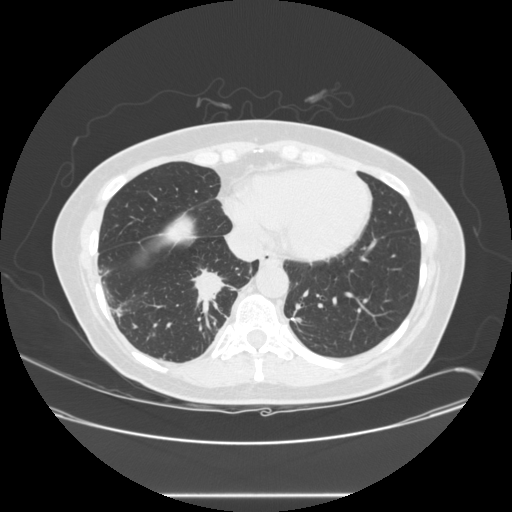
Axial slice 99 of 257 of a chest CT (slice 1 is the lowest), reconstructed with the STANDARD kernel at 120 kVp; 1.25 mm slice thickness and 400 mm image width.
Pulmonary nodule, outlined by all four readers. Box on this slice left=189, top=266, right=237, bottom=321, the union of the readers' outlines on this slice; the four outlines give a longest diameter on this slice between 25.7 and 44.4 mm. Ratings across the readers, for the whole nodule: texture 5/5 (solid) from all four readers; margin from 1/5 (indistinct) to 5/5 (circumscribed) across the four readers; sphericity from 3/5 (ovoid) to 4/5 across the four readers; calcification absent, all four readers agreeing; internal structure soft tissue from all four readers; subtlety 5/5 from all four readers; malignancy likelihood 5/5 from all four readers. Scale key (1–5): texture non-solid→solid, margin indistinct→circumscribed, sphericity linear→round, subtlety extremely subtle→obvious, malignancy likelihood highly unlikely→highly suspicious of cancer. Box edges are in pixels from the top-left corner of the image.